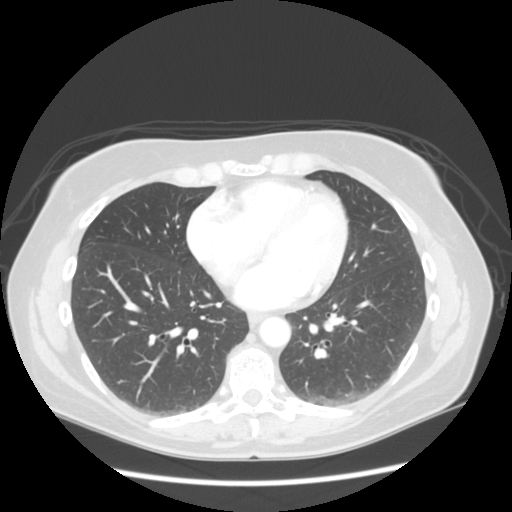
Axial chest CT slice 59 of 133 (counted from the lowest slice); 2.50 mm thick, image width 360 mm. The readers outlined no nodule of 3 mm or more on this slice.
Acquired at 120 kVp and reconstructed with the STANDARD kernel.